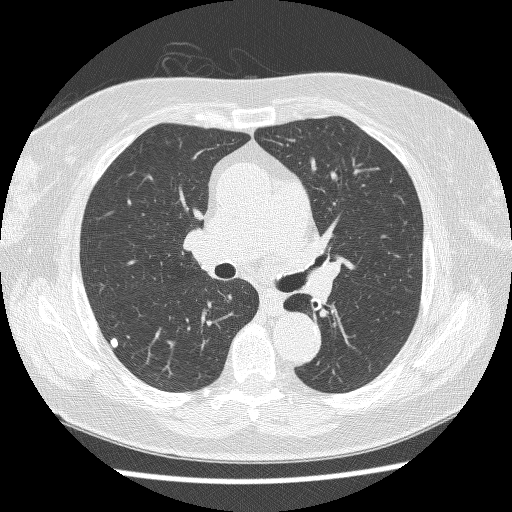
Chest CT, axial plane, 120 kVp, kernel BONE. Slice 152/229 from the bottom of the scan; thickness 1.25 mm; image width 335 mm.
Pulmonary nodule outlined by all four readers; box left=110, top=338, right=119, bottom=348 (the union of the readers' outlines on this slice); median longest diameter on this slice 6.8 mm (readers' outlines 6.7–6.8 mm). Ratings, median across the readers with their spread, for the whole nodule: texture 5/5 (solid), all four readers agreeing; margin 5/5 (circumscribed) from all four readers; median sphericity 4.5/5 (readers ranged 4/5 to 5/5 (round)); calcification solid calcification, all four readers agreeing; internal structure soft tissue from all four readers; subtlety 4.5/5 at the median of four readers, spread 3–5; malignancy likelihood 1/5 from all four readers. Scale key (1–5): texture non-solid→solid, margin indistinct→circumscribed, sphericity linear→round, subtlety extremely subtle→obvious, malignancy likelihood highly unlikely→highly suspicious of cancer. Box edges are in pixels from the top-left corner of the image.